Chest CT, axial plane, 120 kVp, kernel B45f. Slice 252/326 from the bottom of the scan; thickness 1.00 mm; image width 330 mm.
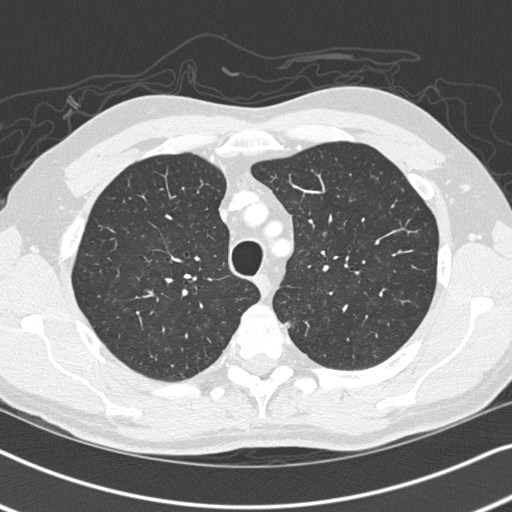
Pulmonary nodule outlined by three of the four readers, two of them on this slice; box left=284, top=320, right=292, bottom=328 (the union of the readers' outlines on this slice); longest diameter on this slice 5.8 mm on average over the two outlines (5.2–6.4 mm). The readers' prevailing ratings and who disagreed, for the whole nodule: texture 5/5 (solid) by two of three readers; the rest gave 4/5 (one); margin split among the readers: 3/5 (one), 4/5 (one), 5/5 (circumscribed) (one); sphericity split among the readers: 2/5 (one), 3/5 (ovoid) (one), 5/5 (round) (one); calcification absent from all three readers; internal structure soft tissue, all three readers agreeing; subtlety split among the readers: 3/5 (one), 4/5 (one), 5/5 (one); malignancy likelihood 2/5 by two of three readers; the rest gave 3/5 (one). Scale key (1–5): texture non-solid→solid, margin indistinct→circumscribed, sphericity linear→round, subtlety extremely subtle→obvious, malignancy likelihood highly unlikely→highly suspicious of cancer. Box edges are in pixels from the top-left corner of the image.